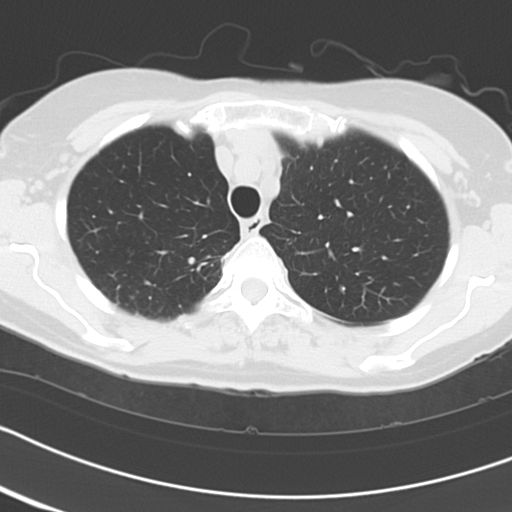
Slice 86/103 of a chest CT, counting up from the lowest; image width 290 mm, slice thickness 3.00 mm. Pulmonary nodule, outlined by three of the four readers. Box on this slice left=340, top=284, right=346, bottom=293, the union of the readers' outlines on this slice; median longest diameter on this slice 5.6 mm (readers' outlines 5.2–5.6 mm). Median ratings and the readers' spread, for the whole nodule: texture 5/5 (solid) from all three readers; margin 5/5 (circumscribed) from all three readers; sphericity 5/5 (round), all three readers agreeing; calcification solid calcification from all three readers; internal structure soft tissue from all three readers; median subtlety 5/5 (readers ranged 4–5); malignancy likelihood 1/5, all three readers agreeing. Scale key (1–5): texture non-solid→solid, margin indistinct→circumscribed, sphericity linear→round, subtlety extremely subtle→obvious, malignancy likelihood highly unlikely→highly suspicious of cancer. Box edges are in pixels from the top-left corner of the image.
Acquired at 120 kVp and reconstructed with the B45f kernel.